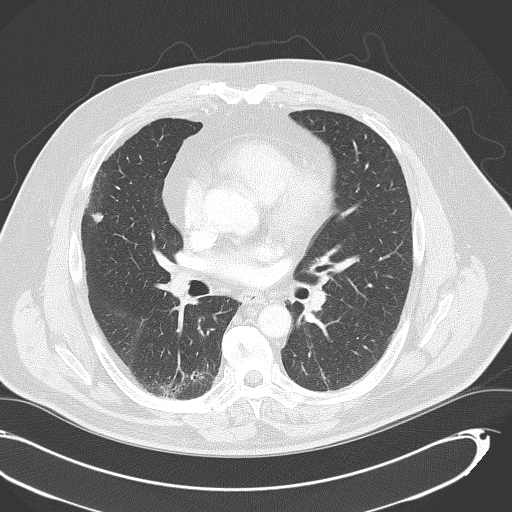
One axial slice (201 of 333, counting up from the lowest) of a chest CT acquired at 120 kVp with the B70f kernel; the image is 397 mm wide and the slice is 2.00 mm thick.
Pulmonary nodule at left=91, top=212, right=104, bottom=223 (box = the union of the readers' outlines on this slice), outlined by all four readers; longest diameter on this slice 9.7 mm on average over the four outlines (8.7–10.3 mm). Ratings, by the readers' most common answer with dissent counted, for the whole nodule: texture 5/5 (solid), all four readers agreeing; most readers (three of four) put margin at 4/5, others 5/5 (circumscribed) (one); sphericity 5/5 (round) by three of four readers; the rest gave 4/5 (one); calcification absent by three of four readers, non-central calcification (one); internal structure soft tissue from all four readers; subtlety 5/5 by two of four readers; the rest gave 3/5 (one), 4/5 (one); malignancy likelihood 4/5 by two of four readers; the rest gave 1/5 (one), 3/5 (one). Scale key (1–5): texture non-solid→solid, margin indistinct→circumscribed, sphericity linear→round, subtlety extremely subtle→obvious, malignancy likelihood highly unlikely→highly suspicious of cancer. Box edges are in pixels from the top-left corner of the image.